Chest CT, axial plane, 120 kVp, kernel STANDARD. Slice 453/541 from the bottom of the scan; thickness 1.25 mm; image width 400 mm.
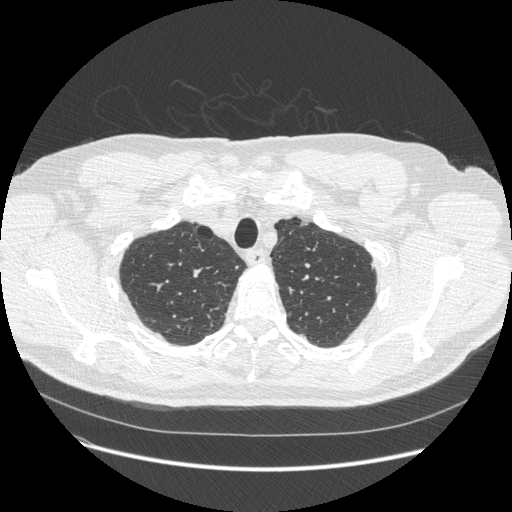
Pulmonary nodule outlined by one of the four readers; box left=234, top=266, right=239, bottom=270 (that reader's outline on this slice); longest diameter on this slice 4.6 mm. Ratings by that reader, for the whole nodule: texture 5/5 (solid); margin 5/5 (circumscribed); sphericity 4/5; calcification absent; internal structure soft tissue; subtlety 4/5; malignancy likelihood 4/5. Scale key (1–5): texture non-solid→solid, margin indistinct→circumscribed, sphericity linear→round, subtlety extremely subtle→obvious, malignancy likelihood highly unlikely→highly suspicious of cancer. Box edges are in pixels from the top-left corner of the image.